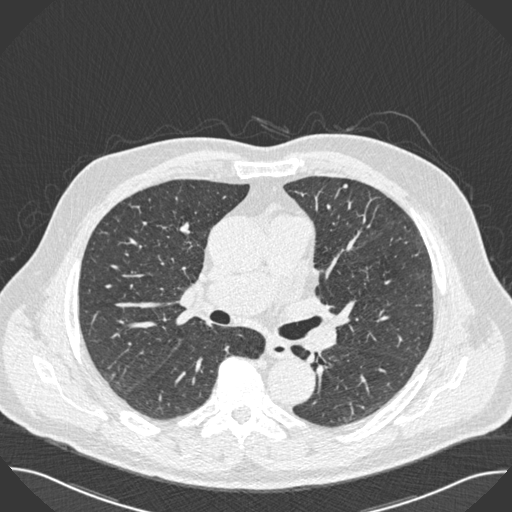
Axial slice 311 of 493 of a chest CT (slice 1 is the lowest), reconstructed with the B30f kernel at 120 kVp; 0.75 mm slice thickness and 390 mm image width.
Pulmonary nodule, outlined by one of the four readers. Box on this slice left=343, top=184, right=348, bottom=188, that reader's outline on this slice; longest diameter on this slice 4.1 mm. That reader's ratings, for the whole nodule: texture 5/5 (solid); margin 5/5 (circumscribed); sphericity 5/5 (round); calcification absent; internal structure soft tissue; subtlety 5/5; malignancy likelihood 2/5. Scale key (1–5): texture non-solid→solid, margin indistinct→circumscribed, sphericity linear→round, subtlety extremely subtle→obvious, malignancy likelihood highly unlikely→highly suspicious of cancer. Box edges are in pixels from the top-left corner of the image.